Chest CT, axial plane, 120 kVp, kernel STANDARD. Slice 403/461 from the bottom of the scan; thickness 1.25 mm; image width 300 mm.
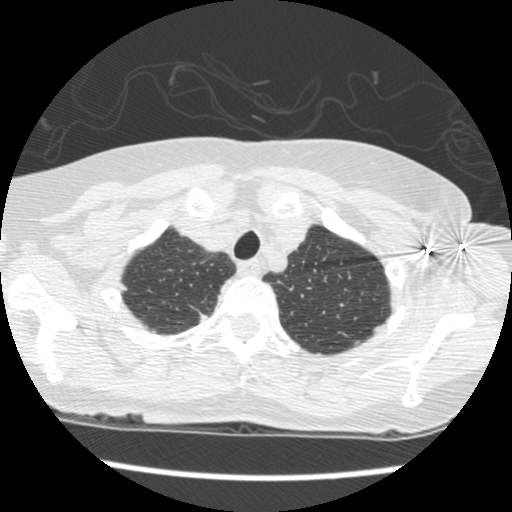
Pulmonary nodule, outlined by one of the four readers. Box on this slice left=119, top=284, right=125, bottom=291, that reader's outline on this slice; longest diameter on this slice 5.0 mm. Ratings by that reader, for the whole nodule: texture 5/5 (solid); margin 5/5 (circumscribed); sphericity 4/5; calcification absent; internal structure soft tissue; subtlety 5/5; malignancy likelihood 4/5. Scale key (1–5): texture non-solid→solid, margin indistinct→circumscribed, sphericity linear→round, subtlety extremely subtle→obvious, malignancy likelihood highly unlikely→highly suspicious of cancer. Box edges are in pixels from the top-left corner of the image.